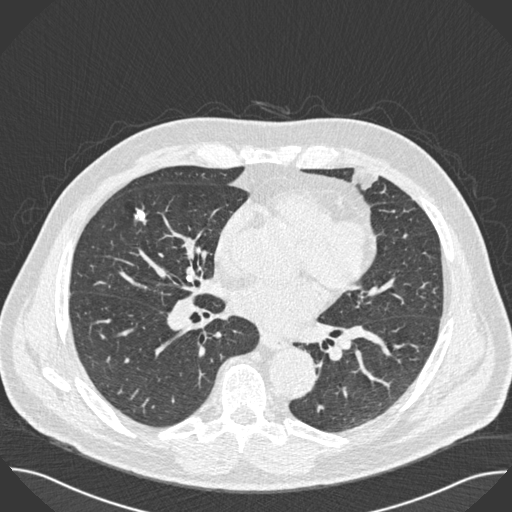
Axial slice 263 of 493 of a chest CT (slice 1 is the lowest), reconstructed with the B30f kernel at 120 kVp; 0.75 mm slice thickness and 390 mm image width.
Pulmonary nodule outlined by all four readers; box left=134, top=208, right=147, bottom=224 (the union of the readers' outlines on this slice); the four outlines give a longest diameter on this slice between 8.5 and 14.0 mm. Ratings across the readers, for the whole nodule: texture 5/5 (solid) from all four readers; margin from 3/5 to 5/5 (circumscribed) across the four readers; sphericity from 3/5 (ovoid) to 5/5 (round) across the four readers; calcification solid calcification from all four readers; internal structure soft tissue, all four readers agreeing; subtlety from 4/5 to 5/5 across the four readers; malignancy likelihood 1/5, all four readers agreeing. Scale key (1–5): texture non-solid→solid, margin indistinct→circumscribed, sphericity linear→round, subtlety extremely subtle→obvious, malignancy likelihood highly unlikely→highly suspicious of cancer. Box edges are in pixels from the top-left corner of the image.